Axial chest CT slice 143 of 241 (counted from the lowest slice); tube voltage 120 kVp, convolution kernel BONE; slices 1.25 mm thick, image width 300 mm.
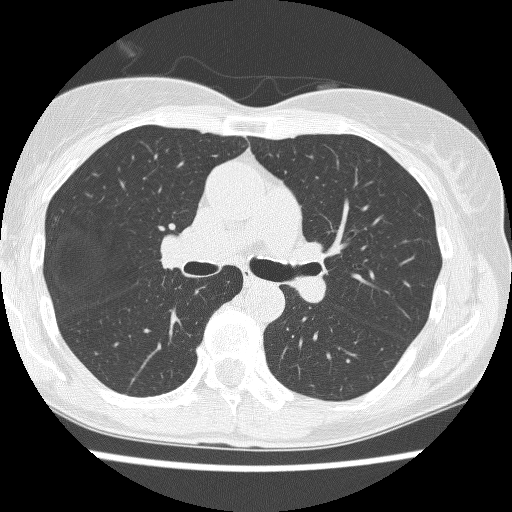
No nodule 3 mm or larger was outlined here by any reader.